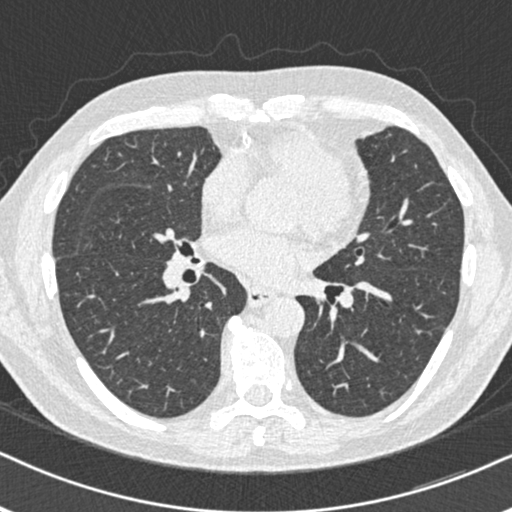
Axial chest CT slice 219 of 455 (counted from the lowest slice); 0.75 mm thick, image width 324 mm. The readers outlined no nodule of 3 mm or more on this slice.
Acquired at 120 kVp and reconstructed with the B30f kernel.